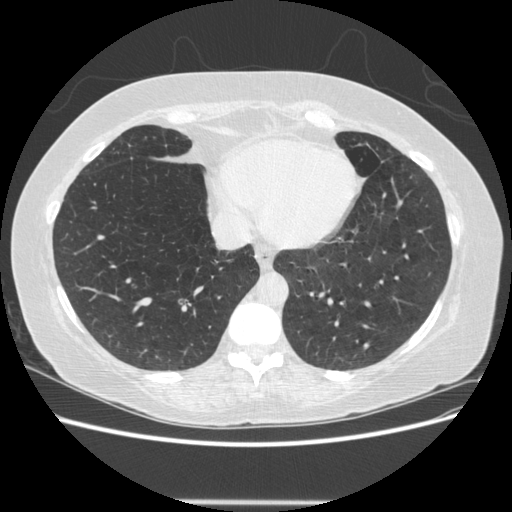
Chest CT, axial plane, 120 kVp, kernel STANDARD. Slice 167/513 from the bottom of the scan; thickness 1.25 mm; image width 360 mm.
Pulmonary nodule outlined by all four readers; box left=363, top=342, right=370, bottom=350 (the union of the readers' outlines on this slice); median longest diameter on this slice 4.0 mm (readers' outlines 1.6–6.3 mm). Median ratings and the readers' spread, for the whole nodule: texture 5/5 (solid), all four readers agreeing; median margin 4.5/5 (readers ranged 1/5 (indistinct) to 5/5 (circumscribed)); sphericity 5/5 (round) at the median of four readers, spread 3/5 (ovoid) to 5/5 (round); calcification: solid calcification (three), absent (one); internal structure soft tissue, all four readers agreeing; median subtlety 5/5 (readers ranged 4–5); malignancy likelihood 1/5 at the median of four readers, spread 1–4. Scale key (1–5): texture non-solid→solid, margin indistinct→circumscribed, sphericity linear→round, subtlety extremely subtle→obvious, malignancy likelihood highly unlikely→highly suspicious of cancer. Box edges are in pixels from the top-left corner of the image.